Axial chest CT slice 182 of 290 (counted from the lowest slice); tube voltage 120 kVp, convolution kernel D; slices 2.00 mm thick, image width 332 mm.
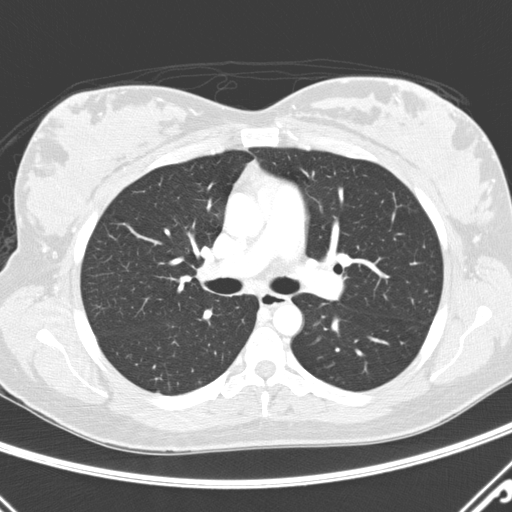
Pulmonary nodule outlined by one of the four readers; box left=156, top=389, right=160, bottom=392 (that reader's outline on this slice); longest diameter on this slice 2.9 mm. That reader's ratings, for the whole nodule: texture 5/5 (solid); margin 5/5 (circumscribed); sphericity 3/5 (ovoid); calcification absent; internal structure soft tissue; subtlety 5/5; malignancy likelihood 3/5. Scale key (1–5): texture non-solid→solid, margin indistinct→circumscribed, sphericity linear→round, subtlety extremely subtle→obvious, malignancy likelihood highly unlikely→highly suspicious of cancer. Box edges are in pixels from the top-left corner of the image.